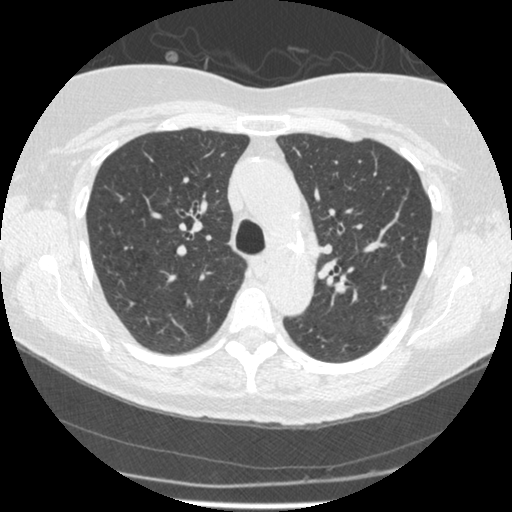
Chest CT, axial plane, 120 kVp, kernel STANDARD. Slice 312/449 from the bottom of the scan; thickness 1.25 mm; image width 320 mm.
No nodule 3 mm or larger was outlined here by any reader.